Chest CT, axial plane, 120 kVp, kernel LUNG. Slice 48/125 from the bottom of the scan; thickness 2.50 mm; image width 360 mm.
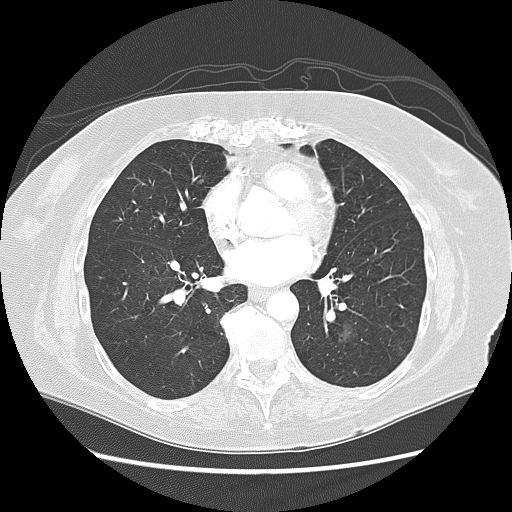
Pulmonary nodule outlined by three of the four readers; box left=341, top=321, right=357, bottom=343 (the union of the readers' outlines on this slice); median longest diameter on this slice 15.6 mm (readers' outlines 11.4–15.7 mm). Median ratings and the readers' spread, for the whole nodule: median texture 1/5 (non-solid) (readers ranged 1/5 (non-solid) to 2/5); median margin 1/5 (indistinct) (readers ranged 1/5 (indistinct) to 4/5); sphericity 3/5 (ovoid) at the median of three readers, spread 3/5 (ovoid) to 4/5; calcification absent from all three readers; internal structure soft tissue from all three readers; median subtlety 3/5 (readers ranged 2–4); malignancy likelihood 3/5 at the median of three readers, spread 2–5. Scale key (1–5): texture non-solid→solid, margin indistinct→circumscribed, sphericity linear→round, subtlety extremely subtle→obvious, malignancy likelihood highly unlikely→highly suspicious of cancer. Box edges are in pixels from the top-left corner of the image.